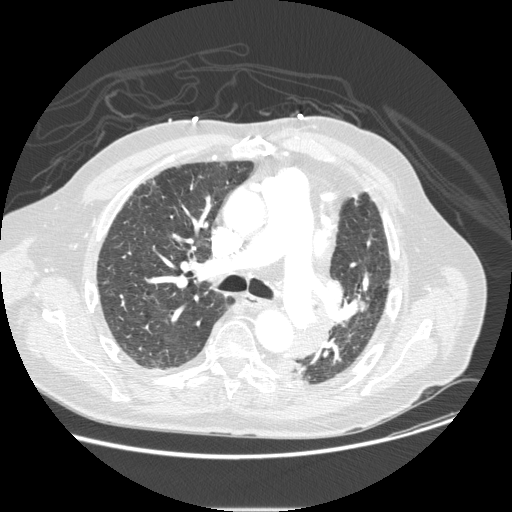
Axial slice 158 of 232 of a chest CT (slice 1 is the lowest), reconstructed with the STANDARD kernel at 120 kVp; 1.25 mm slice thickness and 400 mm image width.
Pulmonary nodule at left=358, top=298, right=369, bottom=313 (box = the union of the readers' outlines on this slice), outlined by all four readers; longest diameter on this slice 10.1 mm on average over the four outlines (8.3–12.4 mm). Ratings, by the readers' most common answer with dissent counted, for the whole nodule: texture 5/5 (solid) from all four readers; margin split among the readers: 4/5 (two), 5/5 (circumscribed) (two); sphericity 3/5 (ovoid), all four readers agreeing; calcification absent from all four readers; internal structure soft tissue, all four readers agreeing; subtlety split among the readers: 4/5 (two), 5/5 (two); malignancy likelihood split among the readers: 2/5 (one), 3/5 (one), 4/5 (one), 5/5 (one). Scale key (1–5): texture non-solid→solid, margin indistinct→circumscribed, sphericity linear→round, subtlety extremely subtle→obvious, malignancy likelihood highly unlikely→highly suspicious of cancer. Box edges are in pixels from the top-left corner of the image.